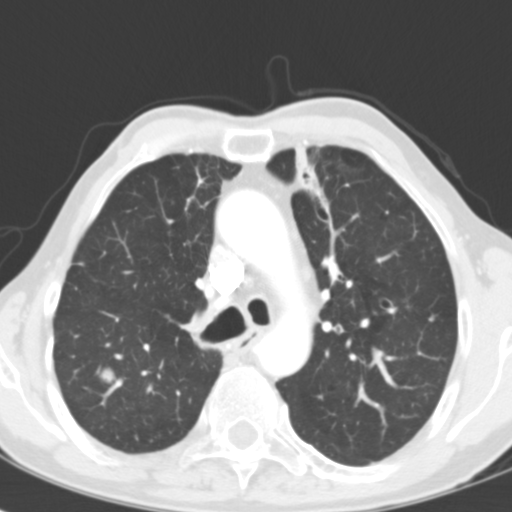
Slice 78/116 of a chest CT, counting up from the lowest; image width 280 mm, slice thickness 3.00 mm. Pulmonary nodule outlined by all four readers; box left=98, top=367, right=115, bottom=385 (the union of the readers' outlines on this slice); median longest diameter on this slice 9.6 mm (readers' outlines 9.3–10.5 mm). Median ratings and the readers' spread, for the whole nodule: texture 5/5 (solid) from all four readers; median margin 5/5 (circumscribed) (readers ranged 4/5 to 5/5 (circumscribed)); sphericity 5/5 (round) at the median of four readers, spread 4/5 to 5/5 (round); calcification absent from all four readers; internal structure: soft tissue (three), air (one); subtlety 5/5, all four readers agreeing; malignancy likelihood 4/5 at the median of four readers, spread 3–5. Scale key (1–5): texture non-solid→solid, margin indistinct→circumscribed, sphericity linear→round, subtlety extremely subtle→obvious, malignancy likelihood highly unlikely→highly suspicious of cancer. Box edges are in pixels from the top-left corner of the image.
Scan settings: 120 kVp, B31f reconstruction kernel.